One axial slice (87 of 154, counting up from the lowest) of a chest CT acquired at 120 kVp with the STANDARD kernel; the image is 340 mm wide and the slice is 2.50 mm thick.
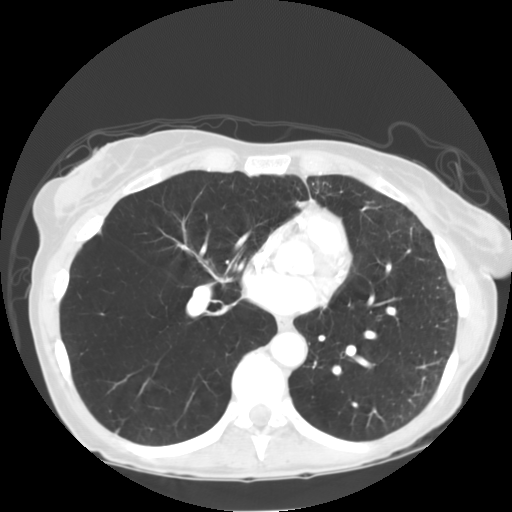
None of the four readers outlined a nodule of 3 mm or more on this slice.